Chest CT, axial plane, 120 kVp, kernel STANDARD. Slice 261/465 from the bottom of the scan; thickness 1.25 mm; image width 360 mm.
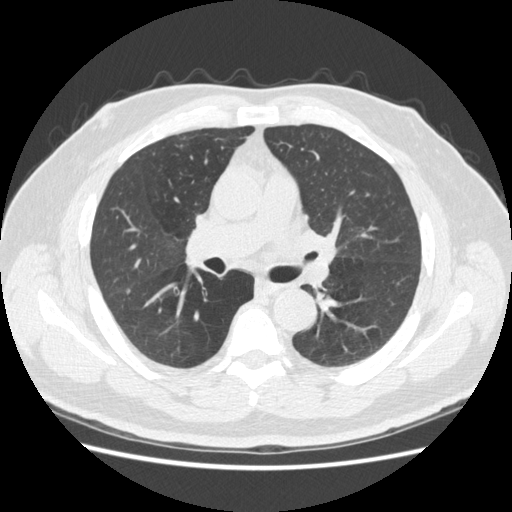
Pulmonary nodule at left=126, top=289, right=130, bottom=294 (box = that reader's outline on this slice), outlined by one of the four readers; longest diameter on this slice 4.0 mm. That reader's ratings, for the whole nodule: texture 5/5 (solid); margin 5/5 (circumscribed); sphericity 4/5; calcification absent; internal structure soft tissue; subtlety 4/5; malignancy likelihood 2/5. Scale key (1–5): texture non-solid→solid, margin indistinct→circumscribed, sphericity linear→round, subtlety extremely subtle→obvious, malignancy likelihood highly unlikely→highly suspicious of cancer. Box edges are in pixels from the top-left corner of the image.